Axial slice 510 of 590 of a chest CT (slice 1 is the lowest), reconstructed with the B kernel at 120 kVp; 0.90 mm slice thickness and 321 mm image width.
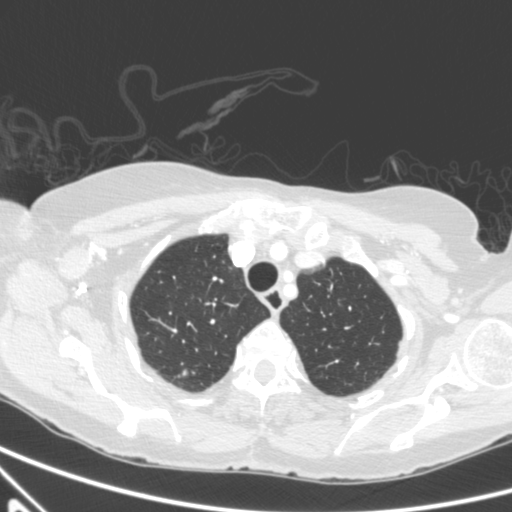
Pulmonary nodule, outlined by three of the four readers. Box on this slice left=182, top=369, right=188, bottom=377, the union of the readers' outlines on this slice; longest diameter on this slice 4.9 mm on average over the three outlines (4.0–5.6 mm). The readers' prevailing ratings and who disagreed, for the whole nodule: texture 4/5 by two of three readers; the rest gave 5/5 (solid) (one); margin split among the readers: 3/5 (one), 4/5 (one), 5/5 (circumscribed) (one); sphericity split among the readers: 3/5 (ovoid) (one), 4/5 (one), 5/5 (round) (one); calcification absent from all three readers; internal structure soft tissue from all three readers; subtlety 3/5, all three readers agreeing; most readers (two of three) put malignancy likelihood at 3/5, others 2/5 (one). Scale key (1–5): texture non-solid→solid, margin indistinct→circumscribed, sphericity linear→round, subtlety extremely subtle→obvious, malignancy likelihood highly unlikely→highly suspicious of cancer. Box edges are in pixels from the top-left corner of the image.